One axial slice (277 of 461, counting up from the lowest) of a chest CT acquired at 120 kVp with the STANDARD kernel; the image is 330 mm wide and the slice is 1.25 mm thick.
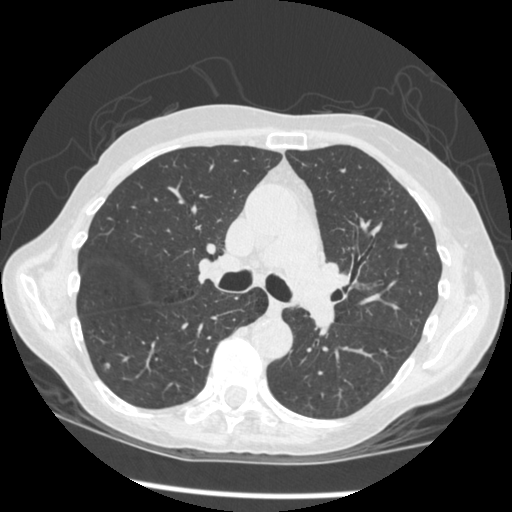
Pulmonary nodule outlined by three of the four readers; box left=104, top=363, right=111, bottom=370 (the union of the readers' outlines on this slice); longest diameter on this slice 4.9 mm on average over the three outlines (4.6–5.5 mm). The readers' prevailing ratings and who disagreed, for the whole nodule: texture 5/5 (solid) by two of three readers; the rest gave 4/5 (one); margin split among the readers: 3/5 (one), 4/5 (one), 5/5 (circumscribed) (one); most readers (two of three) put sphericity at 4/5, others 5/5 (round) (one); calcification absent, all three readers agreeing; internal structure soft tissue, all three readers agreeing; subtlety split among the readers: 2/5 (one), 3/5 (one), 4/5 (one); malignancy likelihood 2/5 by two of three readers; the rest gave 4/5 (one). Scale key (1–5): texture non-solid→solid, margin indistinct→circumscribed, sphericity linear→round, subtlety extremely subtle→obvious, malignancy likelihood highly unlikely→highly suspicious of cancer. Box edges are in pixels from the top-left corner of the image.